Axial chest CT slice 374 of 445 (counted from the lowest slice); tube voltage 120 kVp, convolution kernel STANDARD; slices 1.25 mm thick, image width 330 mm.
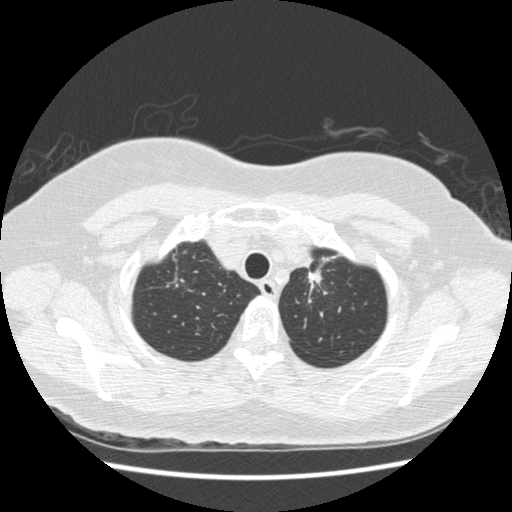
Pulmonary nodule, outlined by one of the four readers. Box on this slice left=309, top=272, right=321, bottom=290, that reader's outline on this slice; longest diameter on this slice 13.0 mm. Ratings by that reader, for the whole nodule: texture 5/5 (solid); margin 2/5; sphericity 2/5; calcification absent; internal structure soft tissue; subtlety 5/5; malignancy likelihood 4/5. Scale key (1–5): texture non-solid→solid, margin indistinct→circumscribed, sphericity linear→round, subtlety extremely subtle→obvious, malignancy likelihood highly unlikely→highly suspicious of cancer. Box edges are in pixels from the top-left corner of the image.